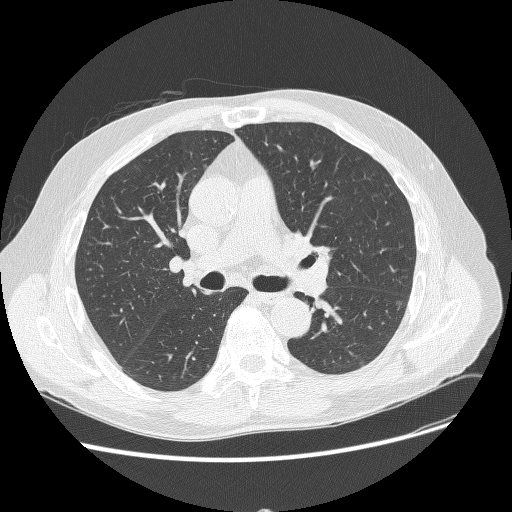
Axial chest CT slice 165 of 268 (counted from the lowest slice); tube voltage 120 kVp, convolution kernel BONE; slices 1.25 mm thick, image width 380 mm.
Pulmonary nodule, outlined by all four readers, three of them on this slice. Box on this slice left=395, top=300, right=402, bottom=307, the union of the readers' outlines on this slice; the three outlines give a longest diameter on this slice between 4.3 and 6.0 mm. The readers' ratings, as ranges where they differ, for the whole nodule: texture from 1/5 (non-solid) to 3/5 (part-solid) across the four readers; margin from 1/5 (indistinct) to 5/5 (circumscribed) across the four readers; sphericity from 3/5 (ovoid) to 4/5 across the four readers; calcification absent, all four readers agreeing; internal structure soft tissue, all four readers agreeing; subtlety 3–4/5 (the readers disagree); malignancy likelihood from 3/5 to 4/5 across the four readers. Scale key (1–5): texture non-solid→solid, margin indistinct→circumscribed, sphericity linear→round, subtlety extremely subtle→obvious, malignancy likelihood highly unlikely→highly suspicious of cancer. Box edges are in pixels from the top-left corner of the image.